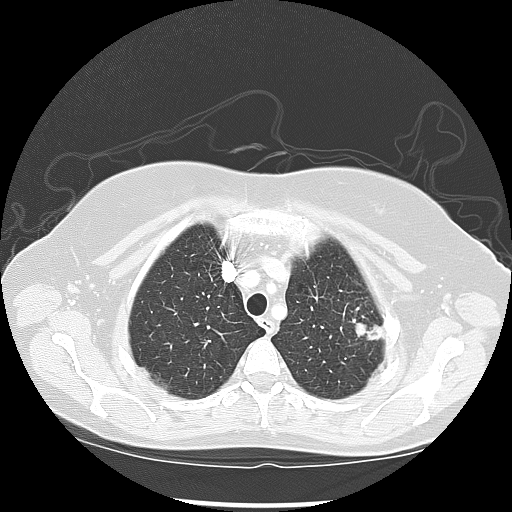
Axial chest CT slice 110 of 133 (counted from the lowest slice); tube voltage 120 kVp, convolution kernel LUNG; slices 2.50 mm thick, image width 360 mm.
Pulmonary nodule at left=354, top=321, right=385, bottom=341 (box = the union of the readers' outlines on this slice), outlined by all four readers; longest diameter on this slice 20.8–22.6 mm across the four outlines. The readers' ratings, as ranges where they differ, for the whole nodule: texture 5/5 (solid) from all four readers; margin from 2/5 to 5/5 (circumscribed) across the four readers; sphericity from 3/5 (ovoid) to 5/5 (round) across the four readers; calcification absent, all four readers agreeing; internal structure soft tissue, all four readers agreeing; subtlety 5/5, all four readers agreeing; malignancy likelihood 3–5/5 (the readers disagree). Scale key (1–5): texture non-solid→solid, margin indistinct→circumscribed, sphericity linear→round, subtlety extremely subtle→obvious, malignancy likelihood highly unlikely→highly suspicious of cancer. Box edges are in pixels from the top-left corner of the image.